Axial chest CT slice 130 of 375 (counted from the lowest slice); tube voltage 120 kVp, convolution kernel B45f; slices 1.00 mm thick, image width 300 mm.
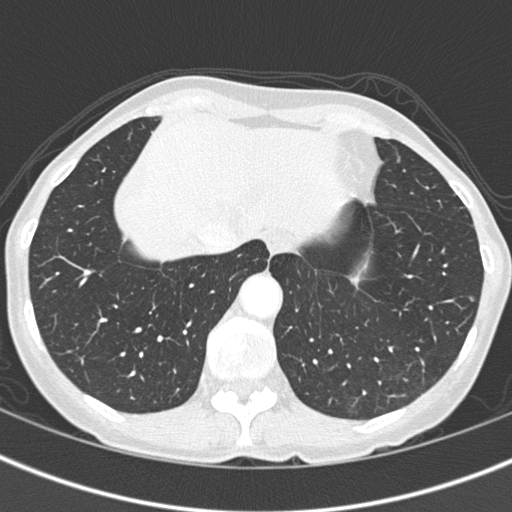
Pulmonary nodule, outlined by one of the four readers. Box on this slice left=469, top=296, right=473, bottom=302, that reader's outline on this slice; longest diameter on this slice 3.9 mm. Ratings by that reader, for the whole nodule: texture 5/5 (solid); margin 4/5; sphericity 4/5; calcification absent; internal structure soft tissue; subtlety 3/5; malignancy likelihood 4/5. Scale key (1–5): texture non-solid→solid, margin indistinct→circumscribed, sphericity linear→round, subtlety extremely subtle→obvious, malignancy likelihood highly unlikely→highly suspicious of cancer. Box edges are in pixels from the top-left corner of the image.